One axial slice (69 of 121, counting up from the lowest) of a chest CT acquired at 130 kVp with the B31s kernel; the image is 392 mm wide and the slice is 3.00 mm thick.
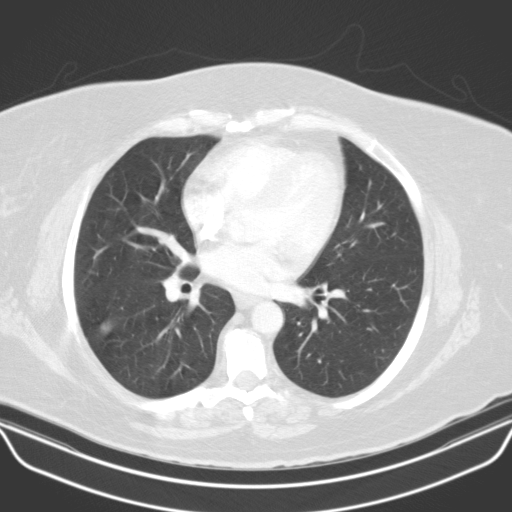
Pulmonary nodule outlined by all four readers, three of them on this slice; box left=100, top=320, right=112, bottom=337 (the union of the readers' outlines on this slice); the three outlines give a longest diameter on this slice between 8.2 and 13.8 mm. Ratings across the readers, for the whole nodule: texture 5/5 (solid) from all four readers; margin from 4/5 to 5/5 (circumscribed) across the four readers; sphericity 5/5 (round) from all four readers; calcification absent, all four readers agreeing; internal structure soft tissue, all four readers agreeing; subtlety 5/5, all four readers agreeing; malignancy likelihood 3–4/5 (the readers disagree). Scale key (1–5): texture non-solid→solid, margin indistinct→circumscribed, sphericity linear→round, subtlety extremely subtle→obvious, malignancy likelihood highly unlikely→highly suspicious of cancer. Box edges are in pixels from the top-left corner of the image.